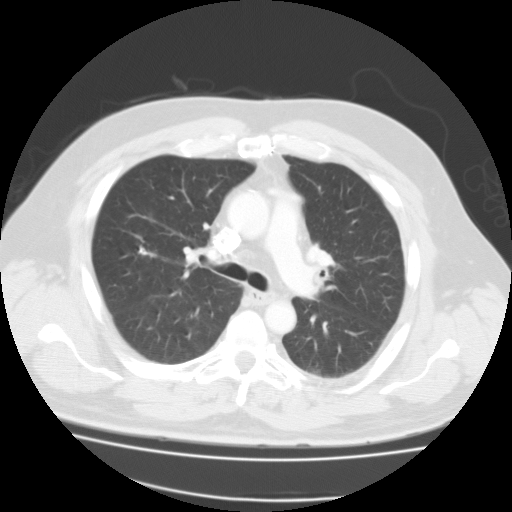
Slice 75/115 of a chest CT, counting up from the lowest; image width 400 mm, slice thickness 3.00 mm. Pulmonary nodule, outlined by three of the four readers, two of them on this slice. Box on this slice left=139, top=246, right=145, bottom=254, the union of the readers' outlines on this slice; longest diameter on this slice 4.2 mm on average over the two outlines (1.7–6.7 mm). The readers' prevailing ratings and who disagreed, for the whole nodule: texture 5/5 (solid) from all three readers; margin 5/5 (circumscribed), all three readers agreeing; sphericity split among the readers: 2/5 (one), 3/5 (ovoid) (one), 4/5 (one); calcification solid calcification from all three readers; internal structure soft tissue from all three readers; subtlety 4/5 by two of three readers; the rest gave 5/5 (one); malignancy likelihood 1/5, all three readers agreeing. Scale key (1–5): texture non-solid→solid, margin indistinct→circumscribed, sphericity linear→round, subtlety extremely subtle→obvious, malignancy likelihood highly unlikely→highly suspicious of cancer. Box edges are in pixels from the top-left corner of the image.
Acquired at 135 kVp and reconstructed with the FC01 kernel.